Axial slice 93 of 112 of a chest CT (slice 1 is the lowest), reconstructed with the FC01 kernel at 135 kVp; 3.00 mm slice thickness and 293 mm image width.
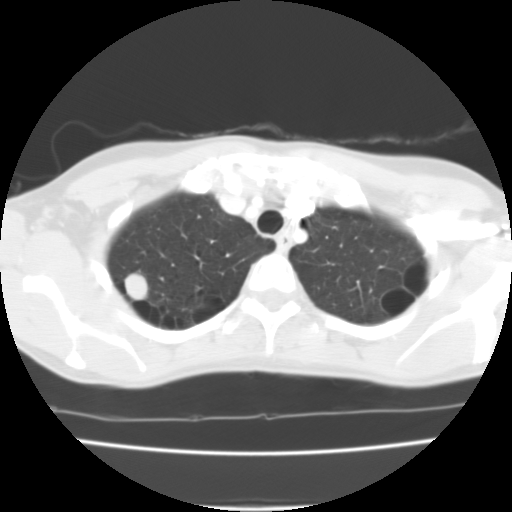
Pulmonary nodule outlined by all four readers; box left=124, top=273, right=149, bottom=302 (the union of the readers' outlines on this slice); longest diameter on this slice 16.6 mm on average over the four outlines (15.4–18.8 mm). The readers' prevailing ratings and who disagreed, for the whole nodule: texture 5/5 (solid) from all four readers; margin split among the readers: 4/5 (two), 5/5 (circumscribed) (two); sphericity split among the readers: 4/5 (two), 5/5 (round) (two); calcification absent from all four readers; internal structure soft tissue, all four readers agreeing; subtlety 5/5 from all four readers; most readers (three of four) put malignancy likelihood at 3/5, others 5/5 (one). Scale key (1–5): texture non-solid→solid, margin indistinct→circumscribed, sphericity linear→round, subtlety extremely subtle→obvious, malignancy likelihood highly unlikely→highly suspicious of cancer. Box edges are in pixels from the top-left corner of the image.